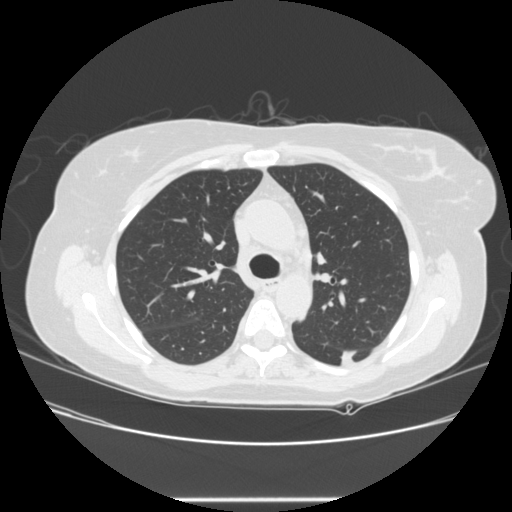
Axial chest CT slice 171 of 245 (counted from the lowest slice); tube voltage 120 kVp, convolution kernel STANDARD; slices 1.25 mm thick, image width 374 mm.
Pulmonary nodule at left=340, top=349, right=363, bottom=368 (box = the union of the readers' outlines on this slice), outlined by all four readers; longest diameter on this slice 16.4 mm on average over the four outlines (15.5–17.1 mm). Ratings, by the readers' most common answer with dissent counted, for the whole nodule: texture 5/5 (solid), all four readers agreeing; margin 4/5 by two of four readers; the rest gave 1/5 (indistinct) (one), 3/5 (one); sphericity 2/5 by two of four readers; the rest gave 3/5 (ovoid) (one), 4/5 (one); calcification absent, all four readers agreeing; internal structure soft tissue from all four readers; subtlety 5/5, all four readers agreeing; most readers (three of four) put malignancy likelihood at 5/5, others 4/5 (one). Scale key (1–5): texture non-solid→solid, margin indistinct→circumscribed, sphericity linear→round, subtlety extremely subtle→obvious, malignancy likelihood highly unlikely→highly suspicious of cancer. Box edges are in pixels from the top-left corner of the image.